Axial slice 282 of 417 of a chest CT (slice 1 is the lowest), reconstructed with the STANDARD kernel at 120 kVp; 1.25 mm slice thickness and 360 mm image width.
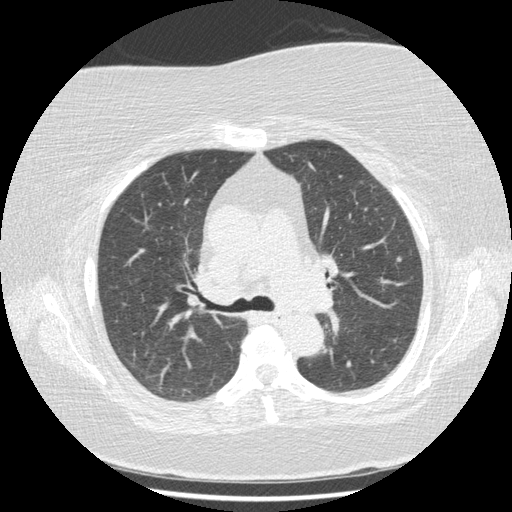
Pulmonary nodule at left=395, top=256, right=403, bottom=262 (box = the union of the readers' outlines on this slice), outlined by three of the four readers; longest diameter on this slice 4.1–6.0 mm across the three outlines. The readers' ratings, as ranges where they differ, for the whole nodule: texture from 4/5 to 5/5 (solid) across the three readers; margin from 4/5 to 5/5 (circumscribed) across the three readers; sphericity from 4/5 to 5/5 (round) across the three readers; calcification absent from all three readers; internal structure soft tissue from all three readers; subtlety 4–5/5 (the readers disagree); malignancy likelihood from 2/5 to 3/5 across the three readers. Scale key (1–5): texture non-solid→solid, margin indistinct→circumscribed, sphericity linear→round, subtlety extremely subtle→obvious, malignancy likelihood highly unlikely→highly suspicious of cancer. Box edges are in pixels from the top-left corner of the image.